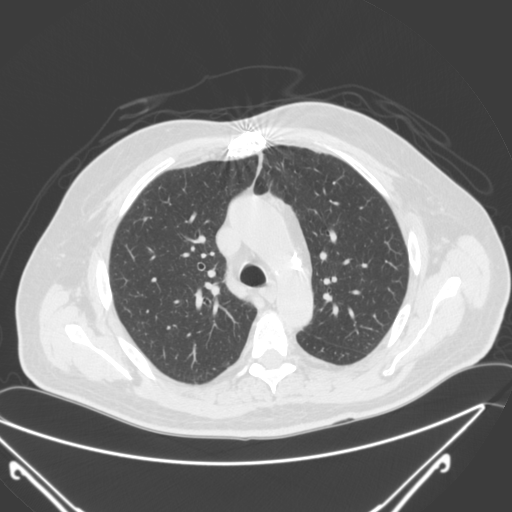
Chest CT, axial plane, 120 kVp, kernel B. Slice 190/290 from the bottom of the scan; thickness 2.00 mm; image width 418 mm.
None of the four readers outlined a nodule of 3 mm or more on this slice.